One axial slice (237 of 369, counting up from the lowest) of a chest CT acquired at 120 kVp with the STANDARD kernel; the image is 360 mm wide and the slice is 1.25 mm thick.
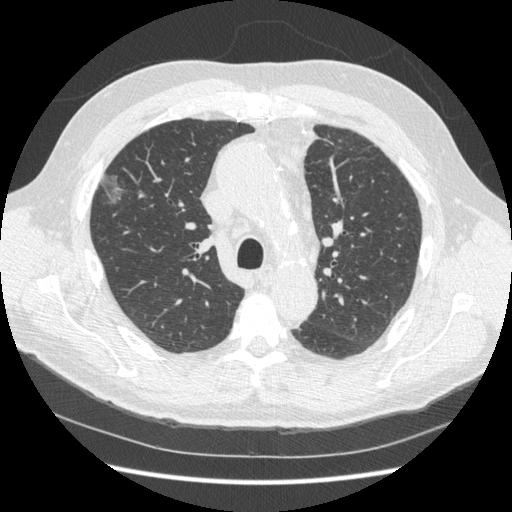
Pulmonary nodule, outlined by one of the four readers. Box on this slice left=99, top=174, right=124, bottom=206, that reader's outline on this slice; longest diameter on this slice 22.9 mm. That reader's ratings, for the whole nodule: texture 1/5 (non-solid); margin 1/5 (indistinct); sphericity 3/5 (ovoid); calcification absent; internal structure soft tissue; subtlety 3/5; malignancy likelihood 3/5. Scale key (1–5): texture non-solid→solid, margin indistinct→circumscribed, sphericity linear→round, subtlety extremely subtle→obvious, malignancy likelihood highly unlikely→highly suspicious of cancer. Box edges are in pixels from the top-left corner of the image.